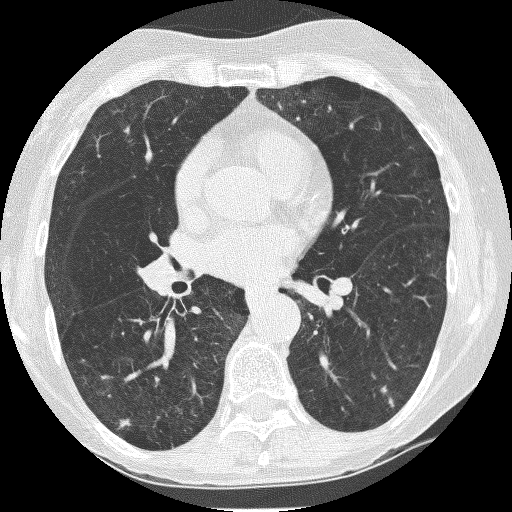
Axial chest CT slice 118 of 235 (counted from the lowest slice); tube voltage 120 kVp, convolution kernel BONE; slices 1.25 mm thick, image width 275 mm.
Pulmonary nodule at left=117, top=418, right=131, bottom=429 (box = the union of the readers' outlines on this slice), outlined by two of the four readers; longest diameter on this slice 8.0 mm on average over the two outlines (7.6–8.4 mm). Ratings, by the readers' most common answer with dissent counted, for the whole nodule: texture 5/5 (solid) from both readers; margin split among the readers: 2/5 (one), 4/5 (one); sphericity split among the readers: 3/5 (ovoid) (one), 4/5 (one); calcification absent from both readers; internal structure soft tissue, both readers agreeing; subtlety split among the readers: 2/5 (one), 4/5 (one); malignancy likelihood split among the readers: 3/5 (one), 4/5 (one). Scale key (1–5): texture non-solid→solid, margin indistinct→circumscribed, sphericity linear→round, subtlety extremely subtle→obvious, malignancy likelihood highly unlikely→highly suspicious of cancer. Box edges are in pixels from the top-left corner of the image.